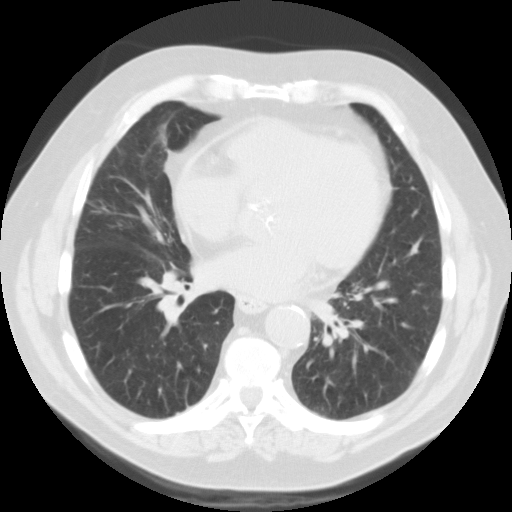
One axial slice (55 of 115, counting up from the lowest) of a chest CT acquired at 135 kVp with the FC01 kernel; the image is 369 mm wide and the slice is 3.00 mm thick.
No nodule 3 mm or larger was outlined here by any reader.